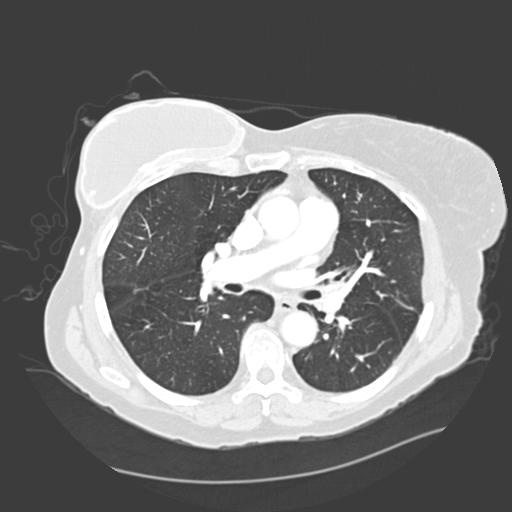
Axial chest CT slice 179 of 328 (counted from the lowest slice); 2.00 mm thick, image width 380 mm. Pulmonary nodule outlined by all four readers, one of them on this slice; box left=134, top=289, right=141, bottom=293 (the one reader's outline on this slice); longest diameter on this slice 6.0 mm. The readers' prevailing ratings and who disagreed, for the whole nodule: texture 3/5 (part-solid) by two of four readers; the rest gave 4/5 (one), 5/5 (solid) (one); margin 2/5 by two of four readers; the rest gave 3/5 (one), 4/5 (one); sphericity 3/5 (ovoid) by three of four readers; the rest gave 2/5 (one); calcification absent from all four readers; internal structure soft tissue from all four readers; subtlety 5/5 by three of four readers; the rest gave 4/5 (one); malignancy likelihood 4/5 by two of four readers; the rest gave 3/5 (one), 5/5 (one). Scale key (1–5): texture non-solid→solid, margin indistinct→circumscribed, sphericity linear→round, subtlety extremely subtle→obvious, malignancy likelihood highly unlikely→highly suspicious of cancer. Box edges are in pixels from the top-left corner of the image.
Scan settings: 120 kVp, D reconstruction kernel.